One axial slice (244 of 278, counting up from the lowest) of a chest CT acquired at 120 kVp with the BONE kernel; the image is 364 mm wide and the slice is 1.25 mm thick.
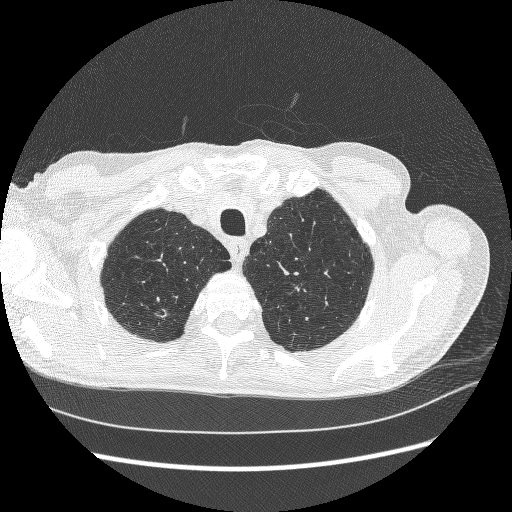
Pulmonary nodule at left=157, top=309, right=166, bottom=318 (box = the one reader's outline on this slice), outlined by three of the four readers, one of them on this slice; longest diameter on this slice 7.7 mm. Median ratings and the readers' spread, for the whole nodule: texture 5/5 (solid) at the median of three readers, spread 4/5 to 5/5 (solid); median margin 3/5 (readers ranged 1/5 (indistinct) to 4/5); median sphericity 3/5 (ovoid) (readers ranged 1/5 (linear) to 4/5); calcification absent from all three readers; internal structure soft tissue from all three readers; subtlety 5/5 at the median of three readers, spread 4–5; median malignancy likelihood 3/5 (readers ranged 3–4). Scale key (1–5): texture non-solid→solid, margin indistinct→circumscribed, sphericity linear→round, subtlety extremely subtle→obvious, malignancy likelihood highly unlikely→highly suspicious of cancer. Box edges are in pixels from the top-left corner of the image.